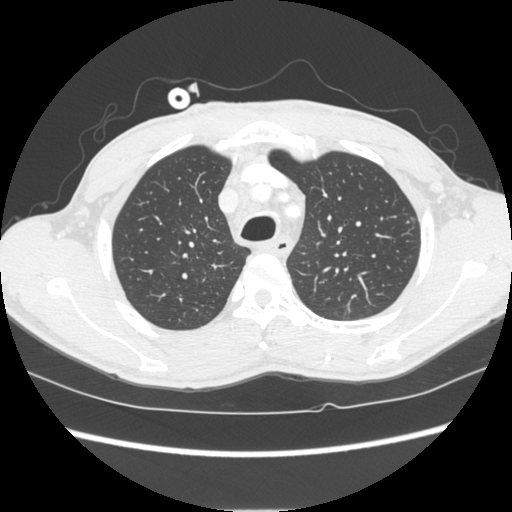
Slice 204/261 of a chest CT, counting up from the lowest; image width 350 mm, slice thickness 1.25 mm. Pulmonary nodule at left=410, top=216, right=416, bottom=223 (box = the union of the readers' outlines on this slice), outlined by all four readers, two of them on this slice; median longest diameter on this slice 5.4 mm (readers' outlines 5.3–5.5 mm). Median ratings and the readers' spread, for the whole nodule: texture 5/5 (solid), all four readers agreeing; margin 5/5 (circumscribed), all four readers agreeing; median sphericity 4/5 (readers ranged 3/5 (ovoid) to 5/5 (round)); calcification absent from all four readers; internal structure soft tissue from all four readers; subtlety 4.5/5 at the median of four readers, spread 3–5; malignancy likelihood 3.5/5 at the median of four readers, spread 2–5. Scale key (1–5): texture non-solid→solid, margin indistinct→circumscribed, sphericity linear→round, subtlety extremely subtle→obvious, malignancy likelihood highly unlikely→highly suspicious of cancer. Box edges are in pixels from the top-left corner of the image.
Tube voltage 120 kVp; convolution kernel STANDARD.